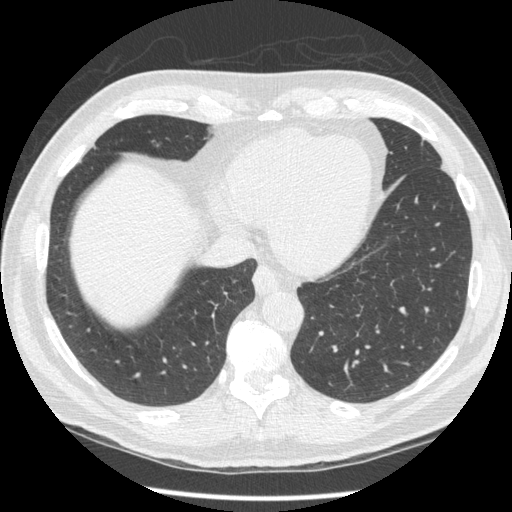
Axial slice 110 of 452 of a chest CT (slice 1 is the lowest), reconstructed with the STANDARD kernel at 120 kVp; 1.25 mm slice thickness and 360 mm image width.
Pulmonary nodule, outlined by one of the four readers. Box on this slice left=151, top=139, right=156, bottom=143, that reader's outline on this slice; longest diameter on this slice 3.6 mm. Ratings by that reader, for the whole nodule: texture 5/5 (solid); margin 5/5 (circumscribed); sphericity 5/5 (round); calcification absent; internal structure soft tissue; subtlety 5/5; malignancy likelihood 3/5. Scale key (1–5): texture non-solid→solid, margin indistinct→circumscribed, sphericity linear→round, subtlety extremely subtle→obvious, malignancy likelihood highly unlikely→highly suspicious of cancer. Box edges are in pixels from the top-left corner of the image.